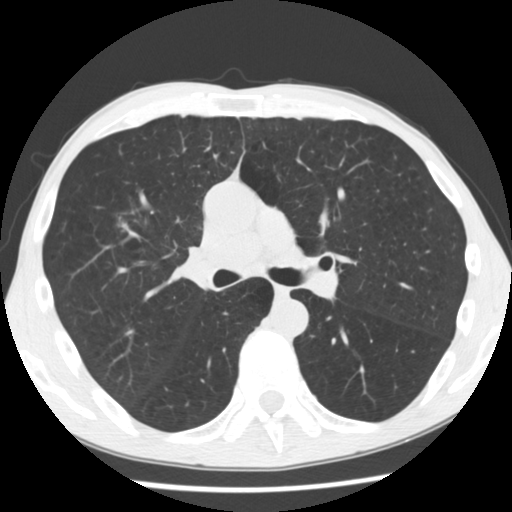
This is axial slice 170 of 292 (slice 1 is the lowest) of a chest CT; the image is 330 mm wide and the slice is 2.50 mm thick. Pulmonary nodule, outlined three times (the source holds two more outlines, not used), two of them on this slice. Box on this slice left=115, top=216, right=128, bottom=232, the union of the readers' outlines on this slice; the two outlines give a longest diameter on this slice between 8.3 and 10.5 mm. Ratings across the readers, for the whole nodule: texture 5/5 (solid) from all three readers; margin from 2/5 to 4/5 across the three readers; sphericity from 2/5 to 4/5 across the three readers; calcification absent, all three readers agreeing; internal structure soft tissue from all three readers; subtlety rated between 4 and 5 out of 5 by the three readers; malignancy likelihood from 3/5 to 5/5 across the three readers. Scale key (1–5): texture non-solid→solid, margin indistinct→circumscribed, sphericity linear→round, subtlety extremely subtle→obvious, malignancy likelihood highly unlikely→highly suspicious of cancer. Box edges are in pixels from the top-left corner of the image.
Scan settings: 120 kVp, STANDARD reconstruction kernel.